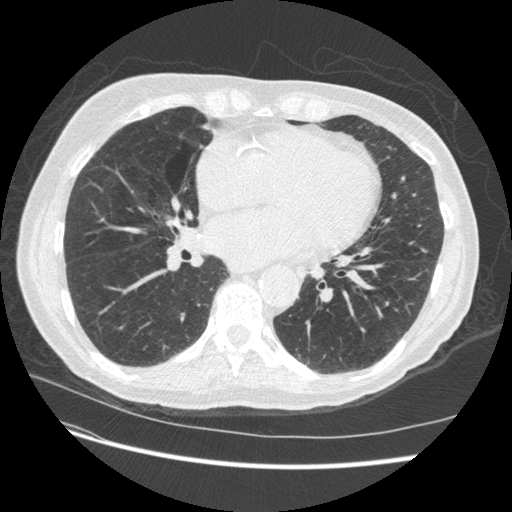
One axial slice (204 of 509, counting up from the lowest) of a chest CT acquired at 120 kVp with the STANDARD kernel; the image is 360 mm wide and the slice is 1.25 mm thick.
Pulmonary nodule, outlined by three of the four readers. Box on this slice left=420, top=247, right=428, bottom=254, the union of the readers' outlines on this slice; longest diameter on this slice 3.5–6.0 mm across the three outlines. The readers' ratings, as ranges where they differ, for the whole nodule: texture 5/5 (solid), all three readers agreeing; margin 4/5 from all three readers; sphericity from 3/5 (ovoid) to 4/5 across the three readers; calcification absent, all three readers agreeing; internal structure soft tissue, all three readers agreeing; subtlety from 4/5 to 5/5 across the three readers; malignancy likelihood rated between 2 and 5 out of 5 by the three readers. Scale key (1–5): texture non-solid→solid, margin indistinct→circumscribed, sphericity linear→round, subtlety extremely subtle→obvious, malignancy likelihood highly unlikely→highly suspicious of cancer. Box edges are in pixels from the top-left corner of the image.